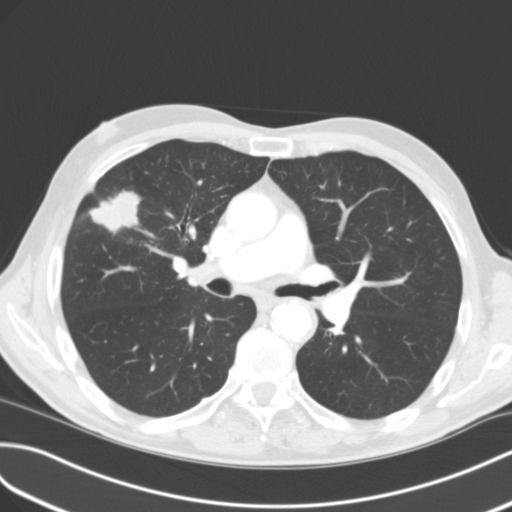
Axial chest CT slice 66 of 114 (counted from the lowest slice); 3.00 mm thick, image width 353 mm. Pulmonary nodule outlined by all four readers; box left=88, top=190, right=144, bottom=236 (the union of the readers' outlines on this slice); longest diameter on this slice 38.5 mm on average over the four outlines (37.1–39.7 mm). Ratings, by the readers' most common answer with dissent counted, for the whole nodule: texture split among the readers: 4/5 (two), 5/5 (solid) (two); margin 4/5 by two of four readers; the rest gave 3/5 (one), 5/5 (circumscribed) (one); sphericity split among the readers: 3/5 (ovoid) (two), 4/5 (two); calcification absent, all four readers agreeing; internal structure soft tissue, all four readers agreeing; subtlety 5/5, all four readers agreeing; malignancy likelihood 4/5 by two of four readers; the rest gave 3/5 (one), 5/5 (one). Scale key (1–5): texture non-solid→solid, margin indistinct→circumscribed, sphericity linear→round, subtlety extremely subtle→obvious, malignancy likelihood highly unlikely→highly suspicious of cancer. Box edges are in pixels from the top-left corner of the image.
Scan settings: 120 kVp, B31f reconstruction kernel.